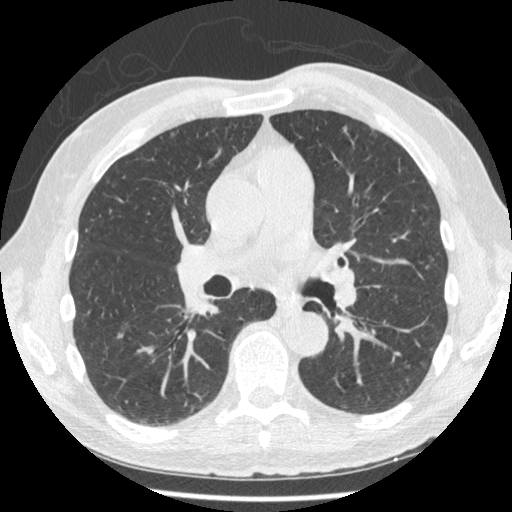
This is axial slice 255 of 481 (slice 1 is the lowest) of a chest CT; the image is 340 mm wide and the slice is 1.25 mm thick. Two pulmonary nodules are outlined on this slice; from the image's left to its right: (1) Pulmonary nodule, outlined by all four readers. Box on this slice left=341, top=125, right=348, bottom=132, the union of the readers' outlines on this slice; median longest diameter on this slice 4.4 mm (readers' outlines 3.6–5.7 mm). Median ratings and the readers' spread, for the whole nodule: texture 3.5/5 at the median of four readers, spread 2/5 to 5/5 (solid); median margin 3.5/5 (readers ranged 2/5 to 5/5 (circumscribed)); median sphericity 3/5 (ovoid) (readers ranged 2/5 to 5/5 (round)); calcification absent from all four readers; internal structure soft tissue from all four readers; subtlety 3/5 at the median of four readers, spread 1–3; median malignancy likelihood 2.5/5 (readers ranged 1–3). (2) Pulmonary nodule outlined by one of the four readers; box left=420, top=362, right=426, bottom=370 (that reader's outline on this slice); longest diameter on this slice 5.9 mm. That reader's ratings, for the whole nodule: texture 4/5; margin 5/5 (circumscribed); sphericity 4/5; calcification absent; internal structure soft tissue; subtlety 3/5; malignancy likelihood 3/5. Scale key (1–5): texture non-solid→solid, margin indistinct→circumscribed, sphericity linear→round, subtlety extremely subtle→obvious, malignancy likelihood highly unlikely→highly suspicious of cancer. Box edges are in pixels from the top-left corner of the image.
Acquired at 120 kVp and reconstructed with the STANDARD kernel.